Chest CT, axial plane, 120 kVp, kernel B30f. Slice 256/536 from the bottom of the scan; thickness 0.75 mm; image width 336 mm.
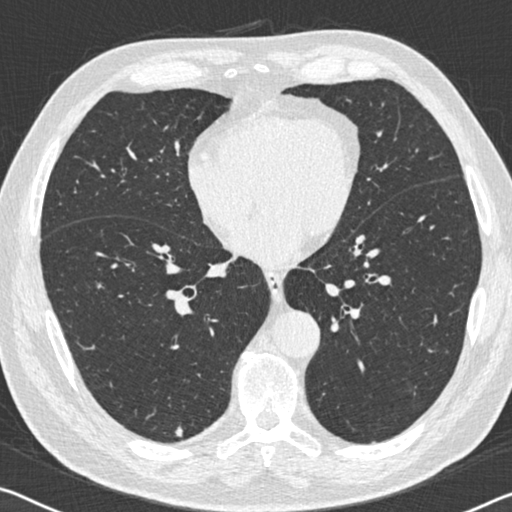
Pulmonary nodule at left=174, top=425, right=184, bottom=438 (box = the union of the readers' outlines on this slice), outlined by three of the four readers; longest diameter on this slice 7.3 mm on average over the three outlines (5.4–8.8 mm). Ratings, by the readers' most common answer with dissent counted, for the whole nodule: texture 5/5 (solid) from all three readers; margin 4/5 by two of three readers; the rest gave 3/5 (one); sphericity 3/5 (ovoid) by two of three readers; the rest gave 4/5 (one); calcification absent by two of three readers, non-central calcification (one); internal structure soft tissue from all three readers; subtlety split among the readers: 3/5 (one), 4/5 (one), 5/5 (one); most readers (two of three) put malignancy likelihood at 2/5, others 3/5 (one). Scale key (1–5): texture non-solid→solid, margin indistinct→circumscribed, sphericity linear→round, subtlety extremely subtle→obvious, malignancy likelihood highly unlikely→highly suspicious of cancer. Box edges are in pixels from the top-left corner of the image.